One axial slice (300 of 529, counting up from the lowest) of a chest CT acquired at 120 kVp with the B30f kernel; the image is 360 mm wide and the slice is 0.75 mm thick.
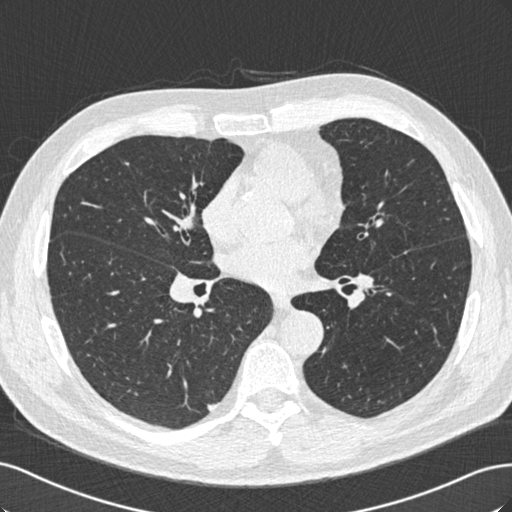
Pulmonary nodule, outlined by all four readers. Box on this slice left=207, top=403, right=220, bottom=412, the union of the readers' outlines on this slice; longest diameter on this slice 8.1 mm on average over the four outlines (5.1–10.4 mm). The readers' prevailing ratings and who disagreed, for the whole nodule: texture 5/5 (solid) from all four readers; most readers (three of four) put margin at 5/5 (circumscribed), others 4/5 (one); sphericity 5/5 (round) by two of four readers; the rest gave 3/5 (ovoid) (one), 4/5 (one); calcification absent, all four readers agreeing; internal structure soft tissue, all four readers agreeing; subtlety 5/5 by two of four readers; the rest gave 3/5 (one), 4/5 (one); malignancy likelihood 3/5 by two of four readers; the rest gave 2/5 (one), 5/5 (one). Scale key (1–5): texture non-solid→solid, margin indistinct→circumscribed, sphericity linear→round, subtlety extremely subtle→obvious, malignancy likelihood highly unlikely→highly suspicious of cancer. Box edges are in pixels from the top-left corner of the image.